Axial slice 104 of 183 of a chest CT (slice 1 is the lowest), reconstructed with the FC03 kernel at 135 kVp; 2.00 mm slice thickness and 484 mm image width.
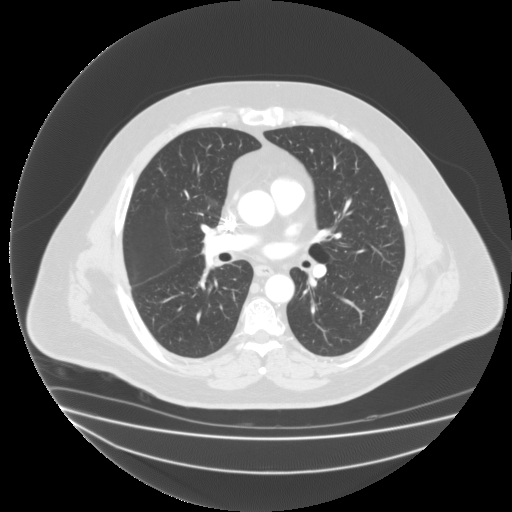
Pulmonary nodule, outlined by three of the four readers. Box on this slice left=205, top=196, right=217, bottom=209, the union of the readers' outlines on this slice; the three outlines give a longest diameter on this slice between 14.1 and 15.4 mm. Ratings across the readers, for the whole nodule: texture 1/5 (non-solid) from all three readers; margin from 2/5 to 3/5 across the three readers; sphericity from 3/5 (ovoid) to 4/5 across the three readers; calcification absent from all three readers; internal structure: soft tissue (two), fluid (one); subtlety 2–5/5 (the readers disagree); malignancy likelihood from 3/5 to 4/5 across the three readers. Scale key (1–5): texture non-solid→solid, margin indistinct→circumscribed, sphericity linear→round, subtlety extremely subtle→obvious, malignancy likelihood highly unlikely→highly suspicious of cancer. Box edges are in pixels from the top-left corner of the image.